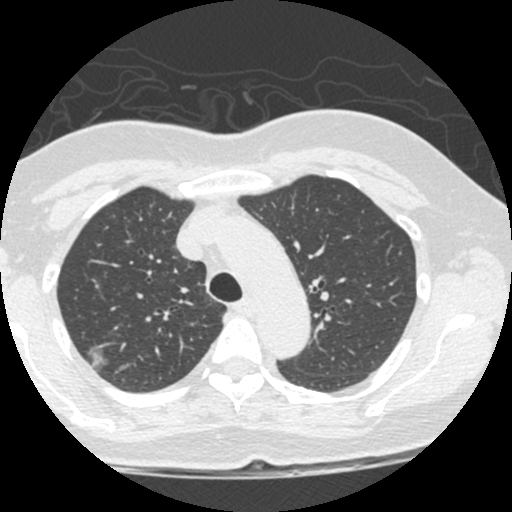
Chest CT, axial plane, 120 kVp, kernel STANDARD. Slice 384/490 from the bottom of the scan; thickness 1.25 mm; image width 280 mm.
Pulmonary nodule outlined by three of the four readers; box left=87, top=341, right=109, bottom=372 (the union of the readers' outlines on this slice); longest diameter on this slice 15.0 mm on average over the three outlines (12.7–17.3 mm). The readers' prevailing ratings and who disagreed, for the whole nodule: most readers (two of three) put texture at 1/5 (non-solid), others 5/5 (solid) (one); margin 2/5 by two of three readers; the rest gave 4/5 (one); sphericity split among the readers: 3/5 (ovoid) (one), 4/5 (one), 5/5 (round) (one); calcification absent, all three readers agreeing; internal structure soft tissue, all three readers agreeing; most readers (two of three) put subtlety at 5/5, others 1/5 (one); malignancy likelihood split among the readers: 2/5 (one), 3/5 (one), 5/5 (one). Scale key (1–5): texture non-solid→solid, margin indistinct→circumscribed, sphericity linear→round, subtlety extremely subtle→obvious, malignancy likelihood highly unlikely→highly suspicious of cancer. Box edges are in pixels from the top-left corner of the image.